One axial slice (245 of 350, counting up from the lowest) of a chest CT acquired at 120 kVp with the C kernel; the image is 371 mm wide and the slice is 1.50 mm thick.
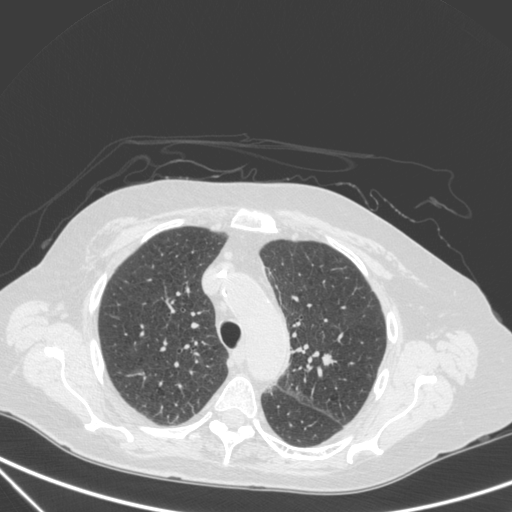
Pulmonary nodule at left=322, top=354, right=333, bottom=365 (box = the union of the readers' outlines on this slice), outlined by all four readers; longest diameter on this slice 8.5 mm on average over the four outlines (7.8–9.4 mm). The readers' prevailing ratings and who disagreed, for the whole nodule: texture 5/5 (solid), all four readers agreeing; margin 4/5, all four readers agreeing; most readers (three of four) put sphericity at 3/5 (ovoid), others 4/5 (one); calcification absent, all four readers agreeing; internal structure soft tissue, all four readers agreeing; subtlety 5/5 by three of four readers; the rest gave 4/5 (one); malignancy likelihood split among the readers: 2/5 (one), 3/5 (one), 4/5 (one), 5/5 (one). Scale key (1–5): texture non-solid→solid, margin indistinct→circumscribed, sphericity linear→round, subtlety extremely subtle→obvious, malignancy likelihood highly unlikely→highly suspicious of cancer. Box edges are in pixels from the top-left corner of the image.